Axial slice 115 of 206 of a chest CT (slice 1 is the lowest), reconstructed with the STANDARD kernel at 120 kVp; 1.25 mm slice thickness and 460 mm image width.
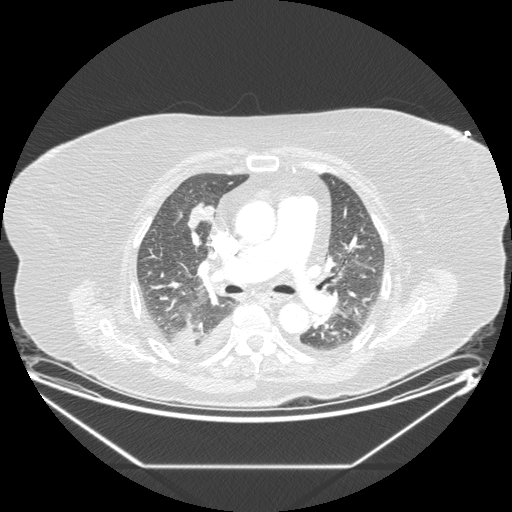
Pulmonary nodule outlined by three of the four readers; box left=187, top=202, right=216, bottom=229 (the union of the readers' outlines on this slice); longest diameter on this slice 28.9 mm on average over the three outlines (26.9–30.4 mm). The readers' prevailing ratings and who disagreed, for the whole nodule: most readers (two of three) put texture at 5/5 (solid), others 1/5 (non-solid) (one); margin 4/5, all three readers agreeing; most readers (two of three) put sphericity at 3/5 (ovoid), others 2/5 (one); calcification absent, all three readers agreeing; internal structure soft tissue from all three readers; subtlety 5/5 by two of three readers; the rest gave 4/5 (one); most readers (two of three) put malignancy likelihood at 5/5, others 3/5 (one). Scale key (1–5): texture non-solid→solid, margin indistinct→circumscribed, sphericity linear→round, subtlety extremely subtle→obvious, malignancy likelihood highly unlikely→highly suspicious of cancer. Box edges are in pixels from the top-left corner of the image.